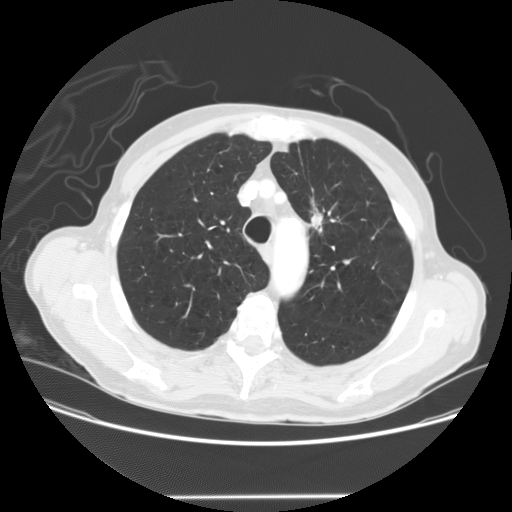
Axial slice 115 of 147 of a chest CT (slice 1 is the lowest), reconstructed with the STANDARD kernel at 120 kVp; 2.50 mm slice thickness and 400 mm image width.
Pulmonary nodule outlined by all four readers; box left=310, top=198, right=323, bottom=235 (the union of the readers' outlines on this slice); median longest diameter on this slice 23.9 mm (readers' outlines 13.8–29.9 mm). Ratings, median across the readers with their spread, for the whole nodule: texture 4/5 at the median of four readers, spread 3/5 (part-solid) to 5/5 (solid); median margin 3.5/5 (readers ranged 2/5 to 5/5 (circumscribed)); sphericity 3/5 (ovoid) from all four readers; calcification absent from all four readers; internal structure soft tissue, all four readers agreeing; median subtlety 5/5 (readers ranged 4–5); median malignancy likelihood 4.5/5 (readers ranged 3–5). Scale key (1–5): texture non-solid→solid, margin indistinct→circumscribed, sphericity linear→round, subtlety extremely subtle→obvious, malignancy likelihood highly unlikely→highly suspicious of cancer. Box edges are in pixels from the top-left corner of the image.